Axial slice 270 of 290 of a chest CT (slice 1 is the lowest), reconstructed with the B kernel at 120 kVp; 2.00 mm slice thickness and 327 mm image width.
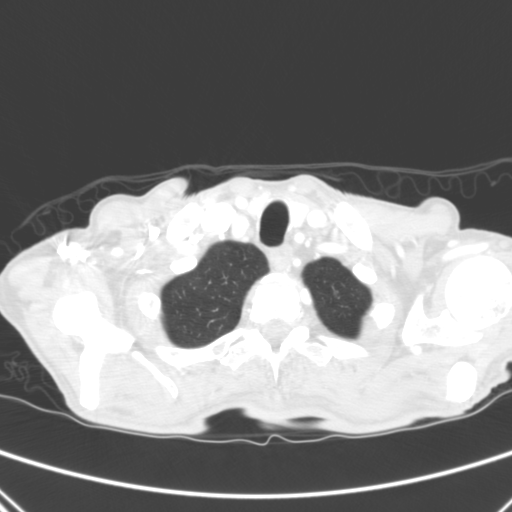
Pulmonary nodule outlined by one of the four readers; box left=333, top=291, right=338, bottom=297 (that reader's outline on this slice); longest diameter on this slice 4.6 mm. That reader's ratings, for the whole nodule: texture 5/5 (solid); margin 4/5; sphericity 3/5 (ovoid); calcification absent; internal structure soft tissue; subtlety 5/5; malignancy likelihood 3/5. Scale key (1–5): texture non-solid→solid, margin indistinct→circumscribed, sphericity linear→round, subtlety extremely subtle→obvious, malignancy likelihood highly unlikely→highly suspicious of cancer. Box edges are in pixels from the top-left corner of the image.